One axial slice (111 of 330, counting up from the lowest) of a chest CT acquired at 120 kVp with the B45f kernel; the image is 390 mm wide and the slice is 1.00 mm thick.
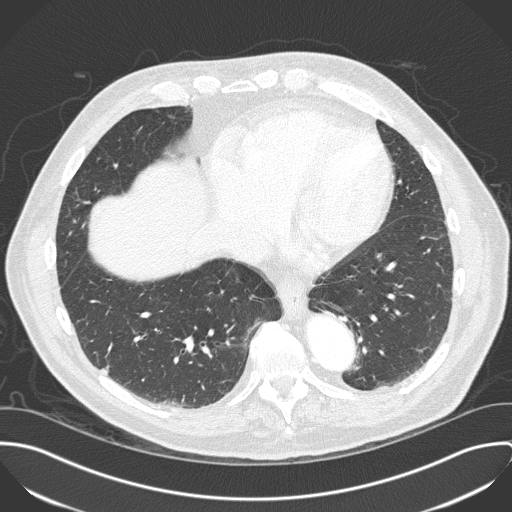
Pulmonary nodule at left=98, top=368, right=108, bottom=376 (box = the union of the readers' outlines on this slice), outlined by two of the four readers; longest diameter on this slice 7.6–8.9 mm across the two outlines. Ratings across the readers, for the whole nodule: texture from 4/5 to 5/5 (solid) across the two readers; margin from 4/5 to 5/5 (circumscribed) across the two readers; sphericity from 3/5 (ovoid) to 4/5 across the two readers; calcification absent, both readers agreeing; internal structure soft tissue, both readers agreeing; subtlety from 3/5 to 4/5 across the two readers; malignancy likelihood rated between 2 and 3 out of 5 by the two readers. Scale key (1–5): texture non-solid→solid, margin indistinct→circumscribed, sphericity linear→round, subtlety extremely subtle→obvious, malignancy likelihood highly unlikely→highly suspicious of cancer. Box edges are in pixels from the top-left corner of the image.